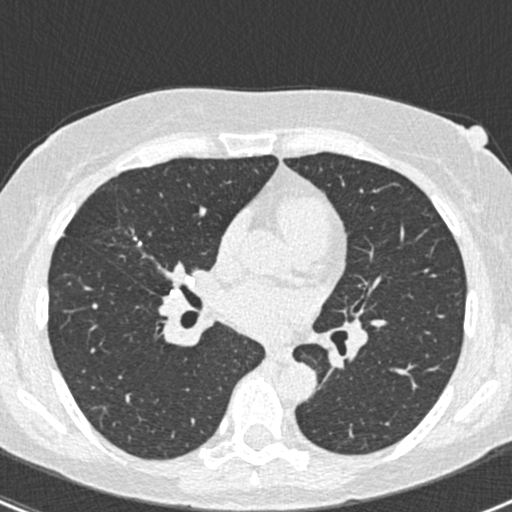
Chest CT, axial plane, 120 kVp, kernel B30f. Slice 245/429 from the bottom of the scan; thickness 0.75 mm; image width 300 mm.
Pulmonary nodule, outlined three times (the source holds two more outlines, not used). Box on this slice left=132, top=236, right=142, bottom=246, the union of the readers' outlines on this slice; median longest diameter on this slice 7.2 mm (readers' outlines 6.3–7.5 mm). Ratings, median across the readers with their spread, for the whole nodule: texture 5/5 (solid), all three readers agreeing; margin 5/5 (circumscribed) from all three readers; sphericity 3/5 (ovoid) at the median of three readers, spread 2/5 to 5/5 (round); calcification solid calcification from all three readers; internal structure soft tissue, all three readers agreeing; median subtlety 4/5 (readers ranged 4–5); malignancy likelihood 1/5, all three readers agreeing. Scale key (1–5): texture non-solid→solid, margin indistinct→circumscribed, sphericity linear→round, subtlety extremely subtle→obvious, malignancy likelihood highly unlikely→highly suspicious of cancer. Box edges are in pixels from the top-left corner of the image.